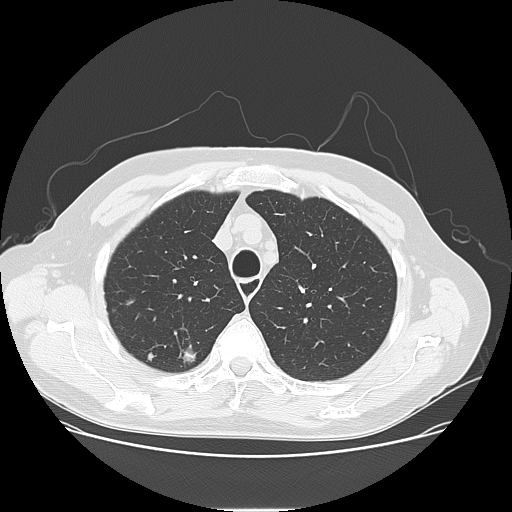
Chest CT, axial plane, 120 kVp, kernel LUNG. Slice 109/141 from the bottom of the scan; thickness 2.50 mm; image width 390 mm.
Two pulmonary nodules on this slice, listed from the image's left to its right. (1) Pulmonary nodule, outlined by all four readers. Box on this slice left=147, top=352, right=157, bottom=361, the union of the readers' outlines on this slice; longest diameter on this slice 7.0 mm on average over the four outlines (6.1–7.8 mm). Ratings, by the readers' most common answer with dissent counted, for the whole nodule: texture 5/5 (solid), all four readers agreeing; margin split among the readers: 4/5 (two), 5/5 (circumscribed) (two); most readers (three of four) put sphericity at 3/5 (ovoid), others 5/5 (round) (one); calcification absent from all four readers; internal structure soft tissue from all four readers; subtlety split among the readers: 2/5 (one), 3/5 (one), 4/5 (one), 5/5 (one); malignancy likelihood 3/5 from all four readers. (2) Pulmonary nodule outlined by all four readers; box left=183, top=347, right=196, bottom=364 (the union of the readers' outlines on this slice); the four outlines give a longest diameter on this slice between 9.9 and 13.5 mm. Ratings across the readers, for the whole nodule: texture from 3/5 (part-solid) to 5/5 (solid) across the four readers; margin from 2/5 to 5/5 (circumscribed) across the four readers; sphericity from 3/5 (ovoid) to 5/5 (round) across the four readers; calcification absent from all four readers; internal structure soft tissue from all four readers; subtlety 4–5/5 (the readers disagree); malignancy likelihood 3–5/5 (the readers disagree). Scale key (1–5): texture non-solid→solid, margin indistinct→circumscribed, sphericity linear→round, subtlety extremely subtle→obvious, malignancy likelihood highly unlikely→highly suspicious of cancer. Box edges are in pixels from the top-left corner of the image.